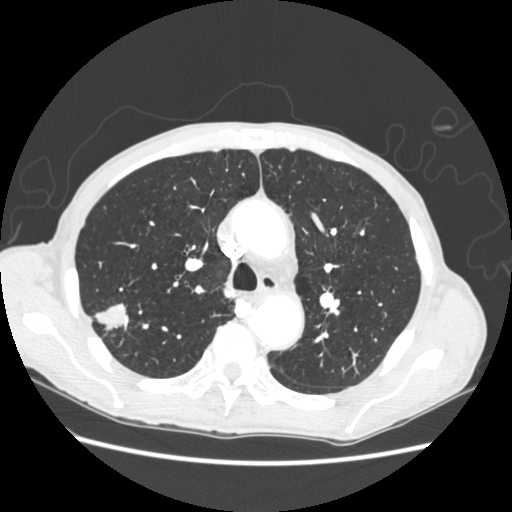
Slice 167/248 of a chest CT, counting up from the lowest; image width 360 mm, slice thickness 1.25 mm. Pulmonary nodule, outlined by all four readers. Box on this slice left=94, top=302, right=130, bottom=332, the union of the readers' outlines on this slice; longest diameter on this slice 24.6 mm on average over the four outlines (22.2–26.1 mm). Ratings, by the readers' most common answer with dissent counted, for the whole nodule: texture 5/5 (solid) from all four readers; margin 5/5 (circumscribed) by two of four readers; the rest gave 2/5 (one), 4/5 (one); most readers (three of four) put sphericity at 3/5 (ovoid), others 4/5 (one); calcification absent from all four readers; internal structure soft tissue, all four readers agreeing; subtlety 5/5 from all four readers; most readers (three of four) put malignancy likelihood at 5/5, others 3/5 (one). Scale key (1–5): texture non-solid→solid, margin indistinct→circumscribed, sphericity linear→round, subtlety extremely subtle→obvious, malignancy likelihood highly unlikely→highly suspicious of cancer. Box edges are in pixels from the top-left corner of the image.
Scan settings: 120 kVp, STANDARD reconstruction kernel.